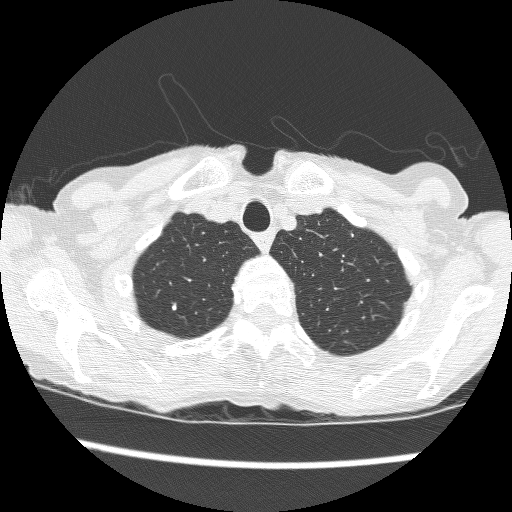
One axial slice (210 of 240, counting up from the lowest) of a chest CT acquired at 120 kVp with the BONE kernel; the image is 290 mm wide and the slice is 1.25 mm thick.
Pulmonary nodule outlined by all four readers, three of them on this slice; box left=351, top=233, right=354, bottom=238 (the union of the readers' outlines on this slice); longest diameter on this slice 2.5 mm on average over the three outlines (2.0–3.1 mm). The readers' prevailing ratings and who disagreed, for the whole nodule: texture 5/5 (solid), all four readers agreeing; margin 5/5 (circumscribed), all four readers agreeing; sphericity 4/5 by two of four readers; the rest gave 3/5 (ovoid) (one), 5/5 (round) (one); calcification solid calcification by three of four readers, absent (one); internal structure soft tissue, all four readers agreeing; subtlety 5/5 by two of four readers; the rest gave 3/5 (one), 4/5 (one); most readers (three of four) put malignancy likelihood at 1/5, others 4/5 (one). Scale key (1–5): texture non-solid→solid, margin indistinct→circumscribed, sphericity linear→round, subtlety extremely subtle→obvious, malignancy likelihood highly unlikely→highly suspicious of cancer. Box edges are in pixels from the top-left corner of the image.